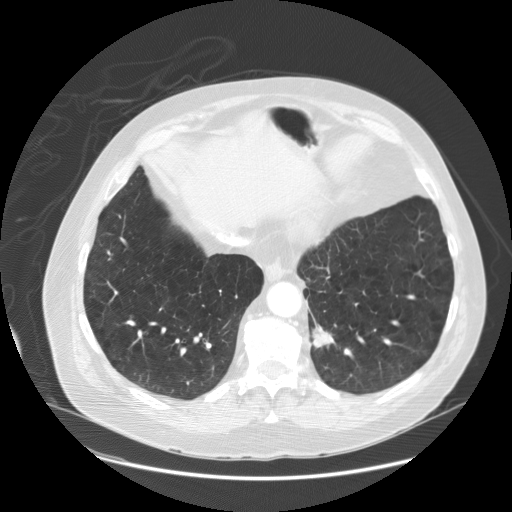
Axial slice 48 of 149 of a chest CT (slice 1 is the lowest), reconstructed with the STANDARD kernel at 120 kVp; 2.50 mm slice thickness and 420 mm image width.
Pulmonary nodule outlined by all four readers; box left=312, top=317, right=335, bottom=350 (the union of the readers' outlines on this slice); longest diameter on this slice 23.1 mm on average over the four outlines (20.3–28.6 mm). Ratings, by the readers' most common answer with dissent counted, for the whole nodule: most readers (three of four) put texture at 5/5 (solid), others 4/5 (one); margin 4/5 by two of four readers; the rest gave 3/5 (one), 5/5 (circumscribed) (one); sphericity 4/5 by two of four readers; the rest gave 3/5 (ovoid) (one), 5/5 (round) (one); calcification absent, all four readers agreeing; internal structure soft tissue, all four readers agreeing; subtlety 5/5 by three of four readers; the rest gave 4/5 (one); malignancy likelihood 3/5 by two of four readers; the rest gave 4/5 (one), 5/5 (one). Scale key (1–5): texture non-solid→solid, margin indistinct→circumscribed, sphericity linear→round, subtlety extremely subtle→obvious, malignancy likelihood highly unlikely→highly suspicious of cancer. Box edges are in pixels from the top-left corner of the image.